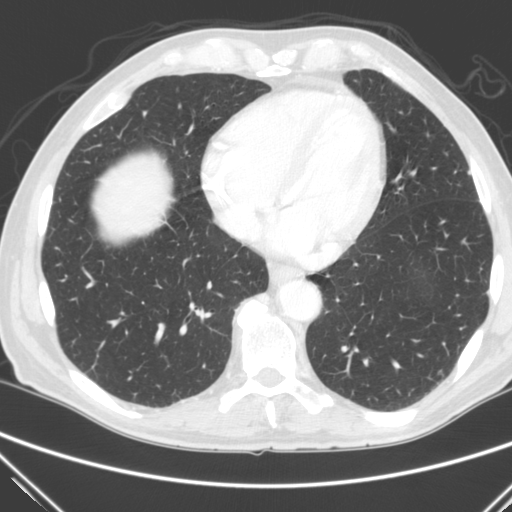
Slice 86/290 of a chest CT, counting up from the lowest; image width 349 mm, slice thickness 2.00 mm. Pulmonary nodule, outlined by one of the four readers. Box on this slice left=466, top=170, right=471, bottom=175, that reader's outline on this slice; longest diameter on this slice 4.4 mm. That reader's ratings, for the whole nodule: texture 5/5 (solid); margin 4/5; sphericity 4/5; calcification absent; internal structure soft tissue; subtlety 5/5; malignancy likelihood 3/5. Scale key (1–5): texture non-solid→solid, margin indistinct→circumscribed, sphericity linear→round, subtlety extremely subtle→obvious, malignancy likelihood highly unlikely→highly suspicious of cancer. Box edges are in pixels from the top-left corner of the image.
Acquired at 120 kVp and reconstructed with the C kernel.